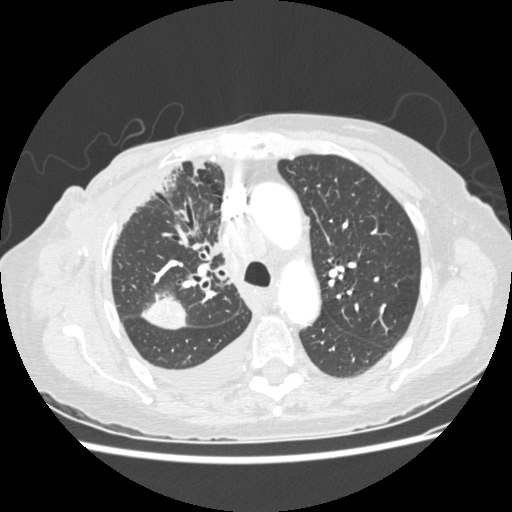
Slice 182/238 of a chest CT, counting up from the lowest; image width 340 mm, slice thickness 1.25 mm. Pulmonary nodule, outlined by two of the four readers. Box on this slice left=141, top=295, right=186, bottom=330, the union of the readers' outlines on this slice; longest diameter on this slice 29.9 mm on average over the two outlines (29.4–30.5 mm). The readers' prevailing ratings and who disagreed, for the whole nodule: texture 5/5 (solid), both readers agreeing; margin split among the readers: 4/5 (one), 5/5 (circumscribed) (one); sphericity 4/5, both readers agreeing; calcification absent, both readers agreeing; internal structure soft tissue from both readers; subtlety 5/5, both readers agreeing; malignancy likelihood split among the readers: 3/5 (one), 5/5 (one). Scale key (1–5): texture non-solid→solid, margin indistinct→circumscribed, sphericity linear→round, subtlety extremely subtle→obvious, malignancy likelihood highly unlikely→highly suspicious of cancer. Box edges are in pixels from the top-left corner of the image.
Tube voltage 120 kVp; convolution kernel STANDARD.